Axial chest CT slice 95 of 481 (counted from the lowest slice); tube voltage 120 kVp, convolution kernel STANDARD; slices 1.25 mm thick, image width 310 mm.
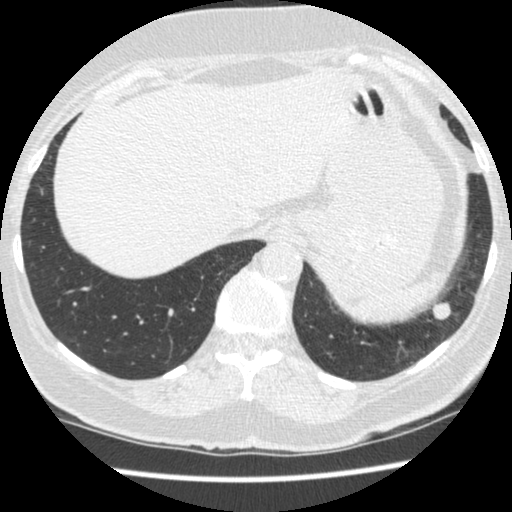
Pulmonary nodule at left=432, top=302, right=451, bottom=320 (box = the union of the readers' outlines on this slice), outlined by all four readers; longest diameter on this slice 12.9 mm on average over the four outlines (12.5–13.3 mm). The readers' prevailing ratings and who disagreed, for the whole nodule: texture 5/5 (solid) from all four readers; margin split among the readers: 4/5 (two), 5/5 (circumscribed) (two); sphericity 4/5 by three of four readers; the rest gave 5/5 (round) (one); calcification absent, all four readers agreeing; internal structure soft tissue from all four readers; most readers (three of four) put subtlety at 5/5, others 4/5 (one); malignancy likelihood split among the readers: 2/5 (one), 3/5 (one), 4/5 (one), 5/5 (one). Scale key (1–5): texture non-solid→solid, margin indistinct→circumscribed, sphericity linear→round, subtlety extremely subtle→obvious, malignancy likelihood highly unlikely→highly suspicious of cancer. Box edges are in pixels from the top-left corner of the image.